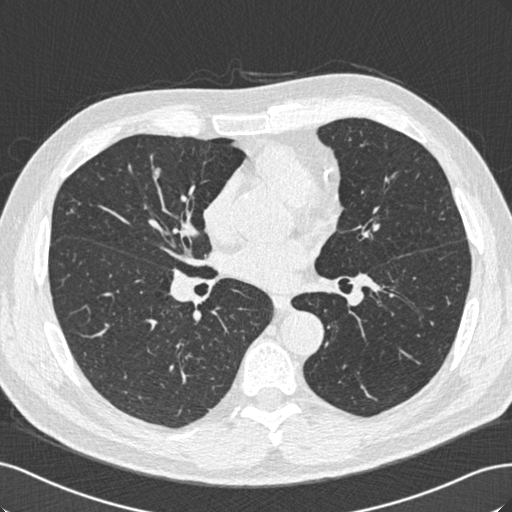
This is axial slice 303 of 529 (slice 1 is the lowest) of a chest CT; the image is 360 mm wide and the slice is 0.75 mm thick. Pulmonary nodule, outlined by one of the four readers. Box on this slice left=154, top=168, right=160, bottom=177, that reader's outline on this slice; longest diameter on this slice 6.5 mm. That reader's ratings, for the whole nodule: texture 5/5 (solid); margin 4/5; sphericity 3/5 (ovoid); calcification absent; internal structure soft tissue; subtlety 3/5; malignancy likelihood 2/5. Scale key (1–5): texture non-solid→solid, margin indistinct→circumscribed, sphericity linear→round, subtlety extremely subtle→obvious, malignancy likelihood highly unlikely→highly suspicious of cancer. Box edges are in pixels from the top-left corner of the image.
Tube voltage 120 kVp; convolution kernel B30f.